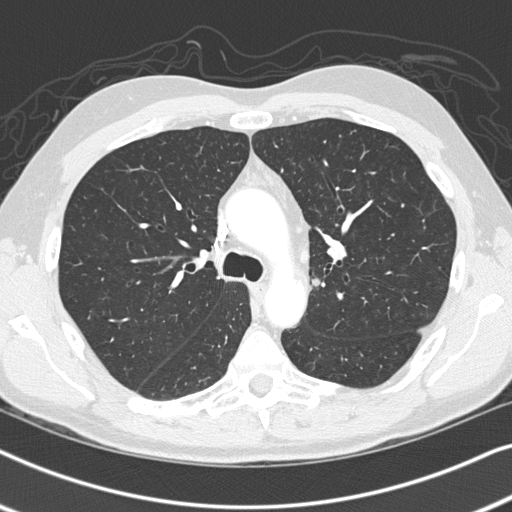
One axial slice (223 of 326, counting up from the lowest) of a chest CT acquired at 120 kVp with the B45f kernel; the image is 330 mm wide and the slice is 1.00 mm thick.
Pulmonary nodule outlined by two of the four readers; box left=311, top=276, right=320, bottom=287 (the union of the readers' outlines on this slice); longest diameter on this slice 6.1–7.2 mm across the two outlines. Ratings across the readers, for the whole nodule: texture 5/5 (solid), both readers agreeing; margin 5/5 (circumscribed) from both readers; sphericity from 3/5 (ovoid) to 5/5 (round) across the two readers; calcification absent from both readers; internal structure soft tissue, both readers agreeing; subtlety rated between 3 and 4 out of 5 by the two readers; malignancy likelihood 2–3/5 (the readers disagree). Scale key (1–5): texture non-solid→solid, margin indistinct→circumscribed, sphericity linear→round, subtlety extremely subtle→obvious, malignancy likelihood highly unlikely→highly suspicious of cancer. Box edges are in pixels from the top-left corner of the image.